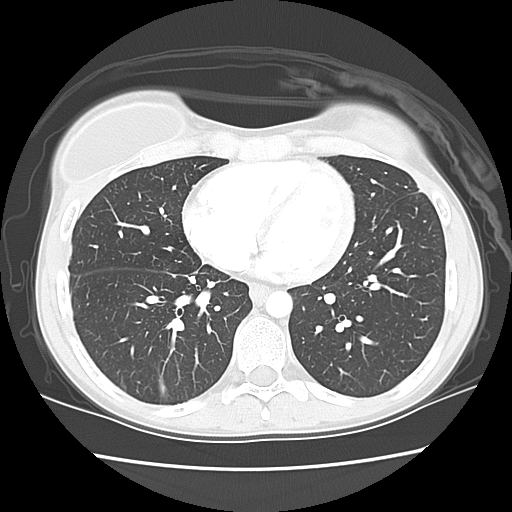
This is axial slice 58 of 129 (slice 1 is the lowest) of a chest CT; the image is 320 mm wide and the slice is 2.50 mm thick. None of the four readers outlined a nodule of 3 mm or more on this slice.
Scan settings: 120 kVp, LUNG reconstruction kernel.